Axial slice 374 of 465 of a chest CT (slice 1 is the lowest), reconstructed with the STANDARD kernel at 120 kVp; 1.25 mm slice thickness and 300 mm image width.
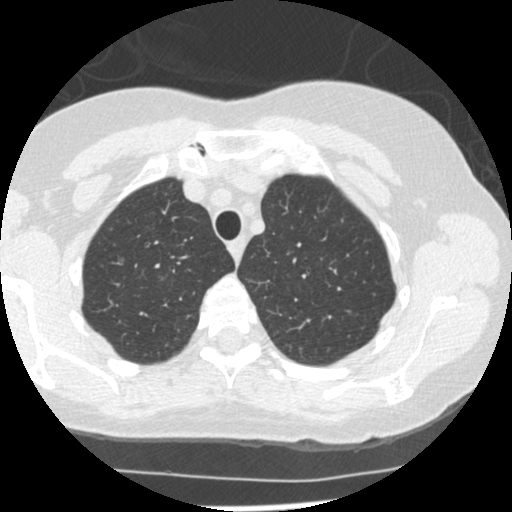
Pulmonary nodule, outlined by two of the four readers. Box on this slice left=118, top=256, right=125, bottom=262, the union of the readers' outlines on this slice; the two outlines give a longest diameter on this slice between 3.4 and 4.5 mm. Ratings across the readers, for the whole nodule: texture from 1/5 (non-solid) to 3/5 (part-solid) across the two readers; margin from 1/5 (indistinct) to 4/5 across the two readers; sphericity from 3/5 (ovoid) to 4/5 across the two readers; calcification absent, both readers agreeing; internal structure soft tissue from both readers; subtlety from 3/5 to 5/5 across the two readers; malignancy likelihood 3/5 from both readers. Scale key (1–5): texture non-solid→solid, margin indistinct→circumscribed, sphericity linear→round, subtlety extremely subtle→obvious, malignancy likelihood highly unlikely→highly suspicious of cancer. Box edges are in pixels from the top-left corner of the image.